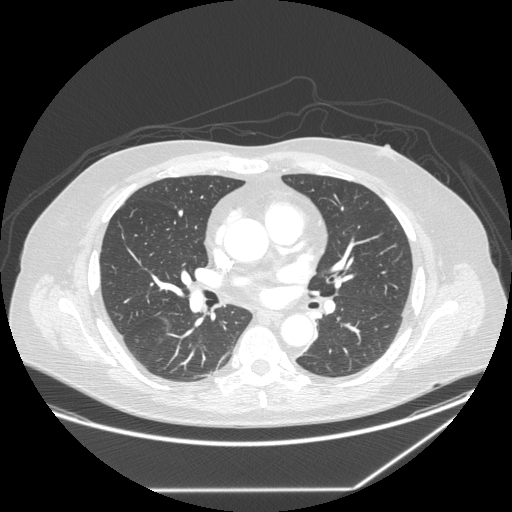
Slice 142/258 of a chest CT, counting up from the lowest; image width 440 mm, slice thickness 1.25 mm. Pulmonary nodule, outlined by three of the four readers. Box on this slice left=336, top=317, right=340, bottom=321, the union of the readers' outlines on this slice; longest diameter on this slice 3.8–4.3 mm across the three outlines. Ratings across the readers, for the whole nodule: texture 5/5 (solid) from all three readers; margin from 4/5 to 5/5 (circumscribed) across the three readers; sphericity from 3/5 (ovoid) to 4/5 across the three readers; calcification absent from all three readers; internal structure soft tissue, all three readers agreeing; subtlety from 3/5 to 4/5 across the three readers; malignancy likelihood 2–3/5 (the readers disagree). Scale key (1–5): texture non-solid→solid, margin indistinct→circumscribed, sphericity linear→round, subtlety extremely subtle→obvious, malignancy likelihood highly unlikely→highly suspicious of cancer. Box edges are in pixels from the top-left corner of the image.
Acquired at 120 kVp and reconstructed with the STANDARD kernel.